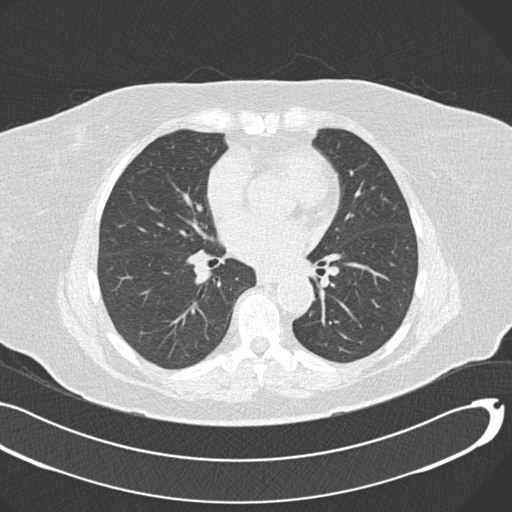
Chest CT, axial plane, 120 kVp, kernel B30f. Slice 84/177 from the bottom of the scan; thickness 2.00 mm; image width 380 mm.
None of the four readers outlined a nodule of 3 mm or more on this slice.